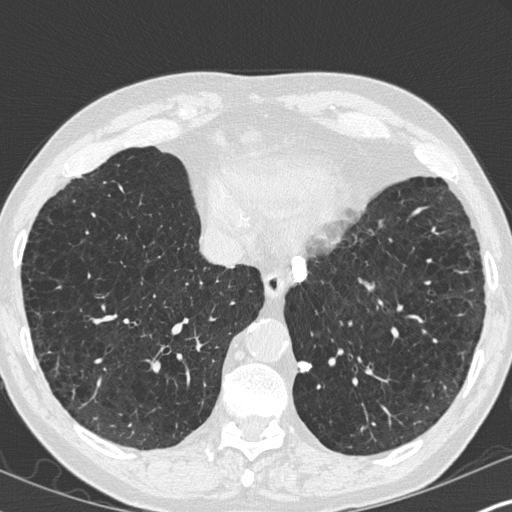
This is axial slice 101 of 347 (slice 1 is the lowest) of a chest CT; the image is 320 mm wide and the slice is 1.00 mm thick. Pulmonary nodule, outlined by two of the four readers. Box on this slice left=297, top=361, right=312, bottom=374, the union of the readers' outlines on this slice; the two outlines give a longest diameter on this slice between 9.4 and 9.9 mm. Ratings across the readers, for the whole nodule: texture 5/5 (solid), both readers agreeing; margin from 4/5 to 5/5 (circumscribed) across the two readers; sphericity from 3/5 (ovoid) to 4/5 across the two readers; calcification solid calcification from both readers; internal structure soft tissue, both readers agreeing; subtlety 5/5 from both readers; malignancy likelihood 1/5 from both readers. Scale key (1–5): texture non-solid→solid, margin indistinct→circumscribed, sphericity linear→round, subtlety extremely subtle→obvious, malignancy likelihood highly unlikely→highly suspicious of cancer. Box edges are in pixels from the top-left corner of the image.
Scan settings: 120 kVp, B45f reconstruction kernel.